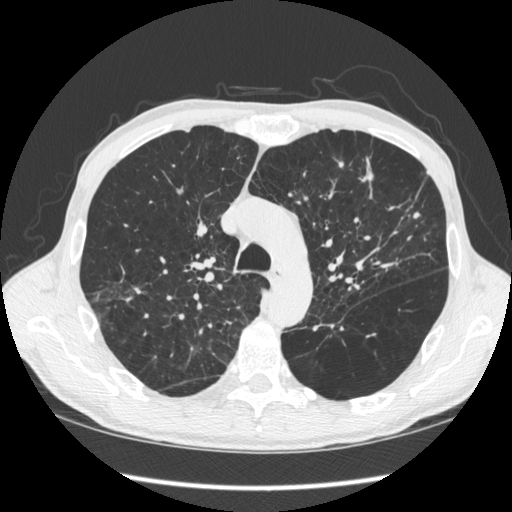
One axial slice (412 of 583, counting up from the lowest) of a chest CT acquired at 120 kVp with the STANDARD kernel; the image is 360 mm wide and the slice is 1.25 mm thick.
Two pulmonary nodules are outlined on this slice; from the image's left to its right: (1) Pulmonary nodule at left=365, top=172, right=374, bottom=182 (box = the union of the readers' outlines on this slice), outlined by all four readers; median longest diameter on this slice 6.6 mm (readers' outlines 4.4–7.3 mm). Median ratings and the readers' spread, for the whole nodule: texture 5/5 (solid) from all four readers; median margin 4.5/5 (readers ranged 3/5 to 5/5 (circumscribed)); median sphericity 3/5 (ovoid) (readers ranged 2/5 to 5/5 (round)); calcification absent, all four readers agreeing; internal structure soft tissue from all four readers; median subtlety 4.5/5 (readers ranged 3–5); median malignancy likelihood 4.5/5 (readers ranged 2–5). (2) Pulmonary nodule at left=413, top=212, right=421, bottom=219 (box = the union of the readers' outlines on this slice), outlined by two of the four readers; median longest diameter on this slice 6.0 mm (readers' outlines 5.7–6.3 mm). Median ratings and the readers' spread, for the whole nodule: texture 5/5 (solid), both readers agreeing; margin 5/5 (circumscribed) from both readers; median sphericity 3.5/5 (readers ranged 3/5 (ovoid) to 4/5); calcification absent from both readers; internal structure soft tissue from both readers; median subtlety 3/5 (readers ranged 2–4); malignancy likelihood 3/5, both readers agreeing. Scale key (1–5): texture non-solid→solid, margin indistinct→circumscribed, sphericity linear→round, subtlety extremely subtle→obvious, malignancy likelihood highly unlikely→highly suspicious of cancer. Box edges are in pixels from the top-left corner of the image.